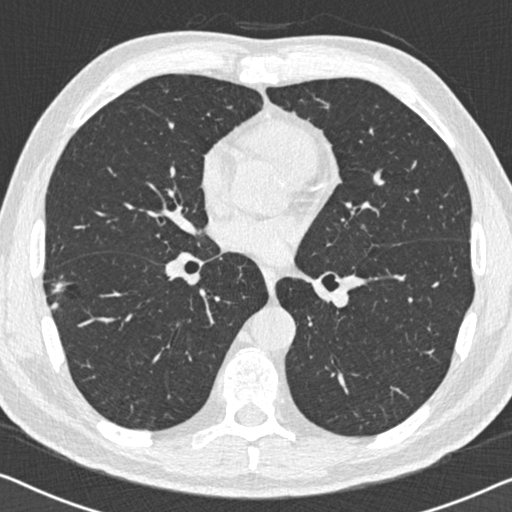
Slice 308/558 of a chest CT, counting up from the lowest; image width 332 mm, slice thickness 0.75 mm. Pulmonary nodule, outlined by all four readers. Box on this slice left=50, top=274, right=72, bottom=313, the union of the readers' outlines on this slice; longest diameter on this slice 8.3–26.0 mm across the four outlines. The readers' ratings, as ranges where they differ, for the whole nodule: texture from 3/5 (part-solid) to 5/5 (solid) across the four readers; margin from 1/5 (indistinct) to 4/5 across the four readers; sphericity from 2/5 to 4/5 across the four readers; calcification absent, all four readers agreeing; internal structure soft tissue, all four readers agreeing; subtlety from 4/5 to 5/5 across the four readers; malignancy likelihood 4–5/5 (the readers disagree). Scale key (1–5): texture non-solid→solid, margin indistinct→circumscribed, sphericity linear→round, subtlety extremely subtle→obvious, malignancy likelihood highly unlikely→highly suspicious of cancer. Box edges are in pixels from the top-left corner of the image.
Tube voltage 120 kVp; convolution kernel B30f.